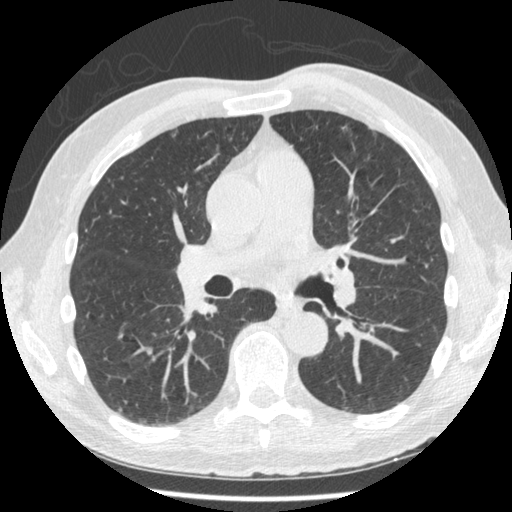
Axial slice 257 of 481 of a chest CT (slice 1 is the lowest), reconstructed with the STANDARD kernel at 120 kVp; 1.25 mm slice thickness and 340 mm image width.
Pulmonary nodule at left=342, top=126, right=348, bottom=131 (box = the union of the readers' outlines on this slice), outlined by all four readers, two of them on this slice; longest diameter on this slice 3.4 mm on average over the two outlines (3.3–3.6 mm). The readers' prevailing ratings and who disagreed, for the whole nodule: texture split among the readers: 2/5 (two), 5/5 (solid) (two); margin split among the readers: 2/5 (two), 5/5 (circumscribed) (two); sphericity 3/5 (ovoid) by two of four readers; the rest gave 2/5 (one), 5/5 (round) (one); calcification absent from all four readers; internal structure soft tissue, all four readers agreeing; subtlety 3/5 by three of four readers; the rest gave 1/5 (one); malignancy likelihood 3/5 by two of four readers; the rest gave 1/5 (one), 2/5 (one). Scale key (1–5): texture non-solid→solid, margin indistinct→circumscribed, sphericity linear→round, subtlety extremely subtle→obvious, malignancy likelihood highly unlikely→highly suspicious of cancer. Box edges are in pixels from the top-left corner of the image.